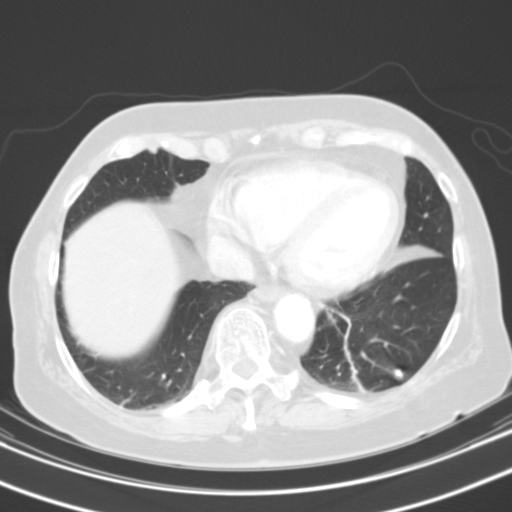
This is axial slice 36 of 109 (slice 1 is the lowest) of a chest CT; the image is 322 mm wide and the slice is 3.00 mm thick. Two pulmonary nodules on this slice, listed from the image's left to its right. (1) Pulmonary nodule at left=148, top=147, right=158, bottom=154 (box = the union of the readers' outlines on this slice), outlined by all four readers; median longest diameter on this slice 6.0 mm (readers' outlines 4.8–6.4 mm). Median ratings and the readers' spread, for the whole nodule: median texture 4.5/5 (readers ranged 3/5 (part-solid) to 5/5 (solid)); median margin 5/5 (circumscribed) (readers ranged 4/5 to 5/5 (circumscribed)); sphericity 5/5 (round) at the median of four readers, spread 4/5 to 5/5 (round); calcification absent, all four readers agreeing; internal structure soft tissue, all four readers agreeing; subtlety 4/5 at the median of four readers, spread 3–5; median malignancy likelihood 3.5/5 (readers ranged 2–5). (2) Pulmonary nodule outlined by all four readers; box left=392, top=368, right=404, bottom=379 (the union of the readers' outlines on this slice); longest diameter on this slice 3.7–7.7 mm across the four outlines. Ratings across the readers, for the whole nodule: texture 5/5 (solid), all four readers agreeing; margin 5/5 (circumscribed), all four readers agreeing; sphericity from 4/5 to 5/5 (round) across the four readers; calcification solid calcification, all four readers agreeing; internal structure soft tissue from all four readers; subtlety 5/5, all four readers agreeing; malignancy likelihood 1/5 from all four readers. Scale key (1–5): texture non-solid→solid, margin indistinct→circumscribed, sphericity linear→round, subtlety extremely subtle→obvious, malignancy likelihood highly unlikely→highly suspicious of cancer. Box edges are in pixels from the top-left corner of the image.
Scan settings: 130 kVp, B31s reconstruction kernel.